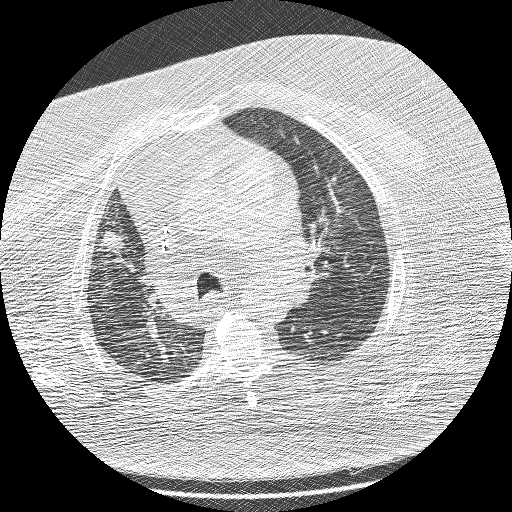
Axial slice 139 of 208 of a chest CT (slice 1 is the lowest), reconstructed with the BONE kernel at 120 kVp; 1.25 mm slice thickness and 370 mm image width.
Pulmonary nodule, outlined by all four readers. Box on this slice left=101, top=228, right=126, bottom=253, the union of the readers' outlines on this slice; the four outlines give a longest diameter on this slice between 17.5 and 19.5 mm. Ratings across the readers, for the whole nodule: texture 5/5 (solid) from all four readers; margin from 1/5 (indistinct) to 3/5 across the four readers; sphericity from 3/5 (ovoid) to 4/5 across the four readers; calcification absent from all four readers; internal structure soft tissue from all four readers; subtlety 5/5 from all four readers; malignancy likelihood 5/5, all four readers agreeing. Scale key (1–5): texture non-solid→solid, margin indistinct→circumscribed, sphericity linear→round, subtlety extremely subtle→obvious, malignancy likelihood highly unlikely→highly suspicious of cancer. Box edges are in pixels from the top-left corner of the image.